Axial slice 208 of 290 of a chest CT (slice 1 is the lowest), reconstructed with the D kernel at 120 kVp; 2.00 mm slice thickness and 332 mm image width.
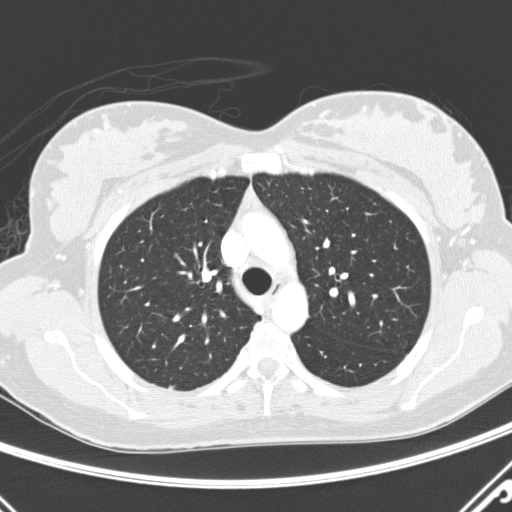
Pulmonary nodule, outlined by one of the four readers. Box on this slice left=168, top=385, right=176, bottom=390, that reader's outline on this slice; longest diameter on this slice 5.6 mm. That reader's ratings, for the whole nodule: texture 4/5; margin 4/5; sphericity 4/5; calcification absent; internal structure soft tissue; subtlety 5/5; malignancy likelihood 3/5. Scale key (1–5): texture non-solid→solid, margin indistinct→circumscribed, sphericity linear→round, subtlety extremely subtle→obvious, malignancy likelihood highly unlikely→highly suspicious of cancer. Box edges are in pixels from the top-left corner of the image.